Axial chest CT slice 313 of 493 (counted from the lowest slice); tube voltage 120 kVp, convolution kernel B30f; slices 0.75 mm thick, image width 390 mm.
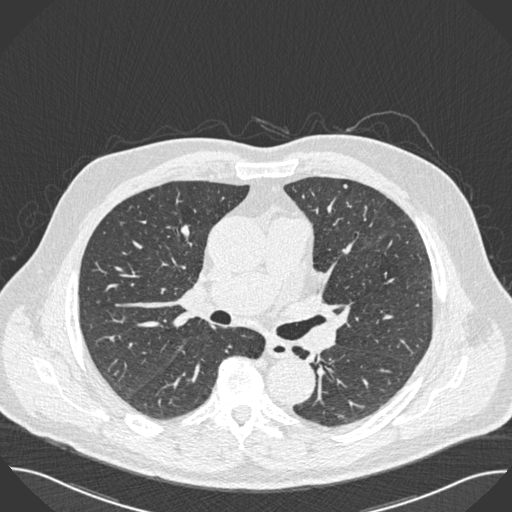
Pulmonary nodule at left=343, top=184, right=348, bottom=189 (box = that reader's outline on this slice), outlined by one of the four readers; longest diameter on this slice 4.4 mm. That reader's ratings, for the whole nodule: texture 5/5 (solid); margin 5/5 (circumscribed); sphericity 5/5 (round); calcification absent; internal structure soft tissue; subtlety 5/5; malignancy likelihood 2/5. Scale key (1–5): texture non-solid→solid, margin indistinct→circumscribed, sphericity linear→round, subtlety extremely subtle→obvious, malignancy likelihood highly unlikely→highly suspicious of cancer. Box edges are in pixels from the top-left corner of the image.